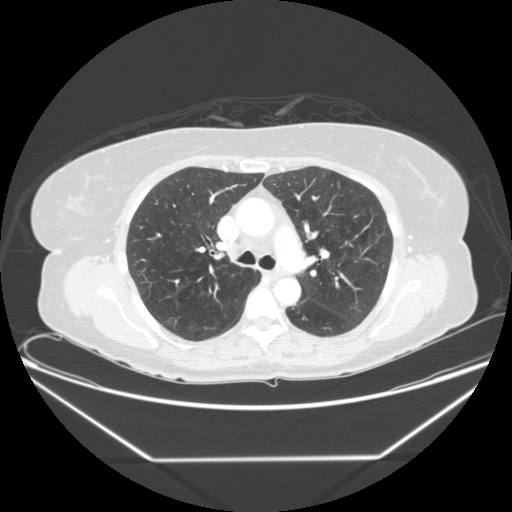
Axial slice 150 of 245 of a chest CT (slice 1 is the lowest), reconstructed with the STANDARD kernel at 120 kVp; 1.25 mm slice thickness and 423 mm image width.
The readers outlined no nodule of 3 mm or more on this slice.